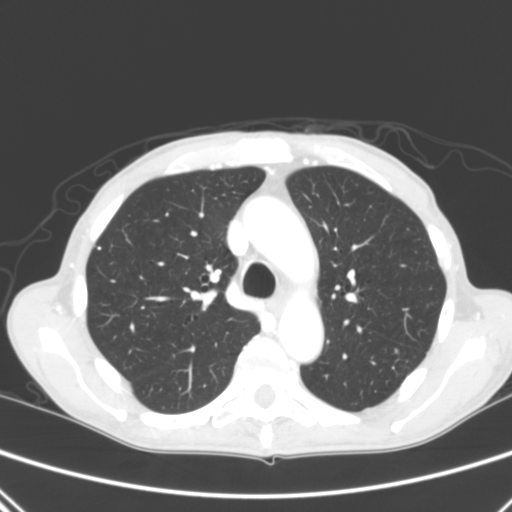
Axial chest CT slice 202 of 290 (counted from the lowest slice); tube voltage 120 kVp, convolution kernel B; slices 2.00 mm thick, image width 327 mm.
Pulmonary nodule outlined by one of the four readers; box left=98, top=246, right=101, bottom=250 (that reader's outline on this slice); longest diameter on this slice 2.9 mm. Ratings by that reader, for the whole nodule: texture 5/5 (solid); margin 5/5 (circumscribed); sphericity 5/5 (round); calcification solid calcification; internal structure soft tissue; subtlety 4/5; malignancy likelihood 1/5. Scale key (1–5): texture non-solid→solid, margin indistinct→circumscribed, sphericity linear→round, subtlety extremely subtle→obvious, malignancy likelihood highly unlikely→highly suspicious of cancer. Box edges are in pixels from the top-left corner of the image.